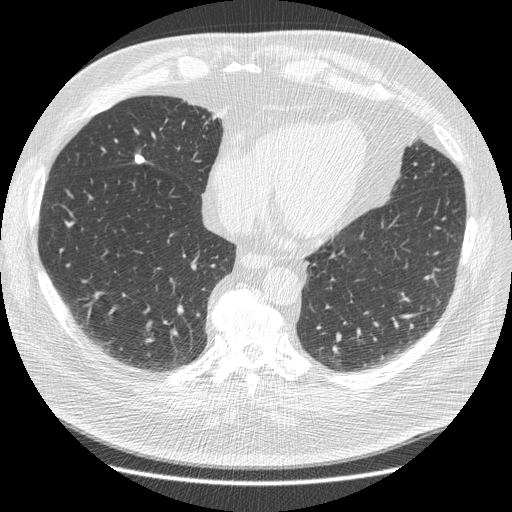
Slice 136/426 of a chest CT, counting up from the lowest; image width 380 mm, slice thickness 1.25 mm. Pulmonary nodule outlined by all four readers; box left=134, top=154, right=145, bottom=165 (the union of the readers' outlines on this slice); median longest diameter on this slice 9.2 mm (readers' outlines 8.5–9.3 mm). Median ratings and the readers' spread, for the whole nodule: texture 5/5 (solid) from all four readers; margin 5/5 (circumscribed), all four readers agreeing; sphericity 4.5/5 at the median of four readers, spread 4/5 to 5/5 (round); calcification solid calcification from all four readers; internal structure soft tissue, all four readers agreeing; subtlety 5/5, all four readers agreeing; malignancy likelihood 1/5 from all four readers. Scale key (1–5): texture non-solid→solid, margin indistinct→circumscribed, sphericity linear→round, subtlety extremely subtle→obvious, malignancy likelihood highly unlikely→highly suspicious of cancer. Box edges are in pixels from the top-left corner of the image.
Scan settings: 120 kVp, STANDARD reconstruction kernel.